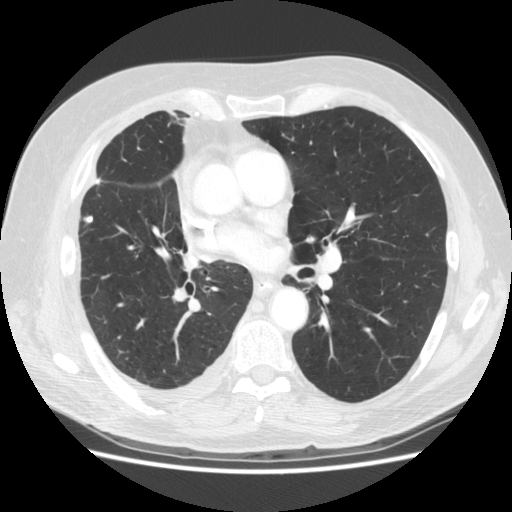
Chest CT, axial plane, 120 kVp, kernel STANDARD. Slice 163/295 from the bottom of the scan; thickness 2.50 mm; image width 360 mm.
Pulmonary nodule at left=83, top=215, right=94, bottom=224 (box = the union of the readers' outlines on this slice), outlined by all four readers; longest diameter on this slice 7.7 mm on average over the four outlines (7.2–8.2 mm). The readers' prevailing ratings and who disagreed, for the whole nodule: texture 5/5 (solid) from all four readers; most readers (three of four) put margin at 5/5 (circumscribed), others 4/5 (one); sphericity split among the readers: 3/5 (ovoid) (two), 5/5 (round) (two); calcification solid calcification by three of four readers, absent (one); internal structure soft tissue, all four readers agreeing; subtlety 5/5, all four readers agreeing; malignancy likelihood 1/5 from all four readers. Scale key (1–5): texture non-solid→solid, margin indistinct→circumscribed, sphericity linear→round, subtlety extremely subtle→obvious, malignancy likelihood highly unlikely→highly suspicious of cancer. Box edges are in pixels from the top-left corner of the image.